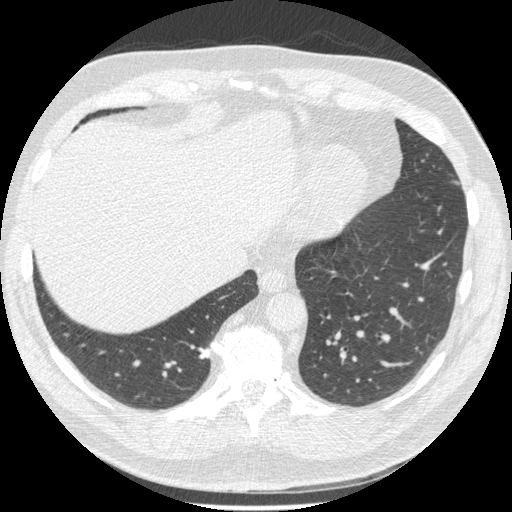
This is axial slice 167 of 557 (slice 1 is the lowest) of a chest CT; the image is 360 mm wide and the slice is 1.25 mm thick. Pulmonary nodule at left=198, top=348, right=211, bottom=360 (box = the union of the readers' outlines on this slice), outlined by all four readers; the four outlines give a longest diameter on this slice between 6.7 and 10.0 mm. Ratings across the readers, for the whole nodule: texture 5/5 (solid), all four readers agreeing; margin from 2/5 to 5/5 (circumscribed) across the four readers; sphericity from 4/5 to 5/5 (round) across the four readers; calcification: solid calcification (two), absent (one), central calcification (one); internal structure soft tissue, all four readers agreeing; subtlety rated between 3 and 5 out of 5 by the four readers; malignancy likelihood rated between 1 and 4 out of 5 by the four readers. Scale key (1–5): texture non-solid→solid, margin indistinct→circumscribed, sphericity linear→round, subtlety extremely subtle→obvious, malignancy likelihood highly unlikely→highly suspicious of cancer. Box edges are in pixels from the top-left corner of the image.
Scan settings: 120 kVp, STANDARD reconstruction kernel.